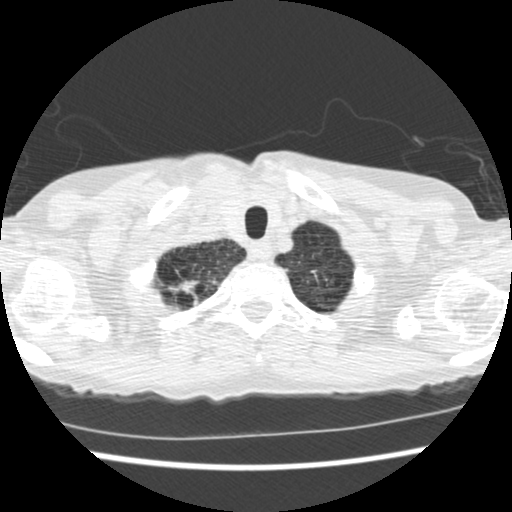
Axial chest CT slice 488 of 541 (counted from the lowest slice); tube voltage 120 kVp, convolution kernel STANDARD; slices 1.25 mm thick, image width 300 mm.
Pulmonary nodule at left=168, top=281, right=199, bottom=302 (box = that reader's outline on this slice), outlined by one of the four readers; longest diameter on this slice 19.9 mm. That reader's ratings, for the whole nodule: texture 5/5 (solid); margin 1/5 (indistinct); sphericity 2/5; calcification absent; internal structure soft tissue; subtlety 4/5; malignancy likelihood 4/5. Scale key (1–5): texture non-solid→solid, margin indistinct→circumscribed, sphericity linear→round, subtlety extremely subtle→obvious, malignancy likelihood highly unlikely→highly suspicious of cancer. Box edges are in pixels from the top-left corner of the image.